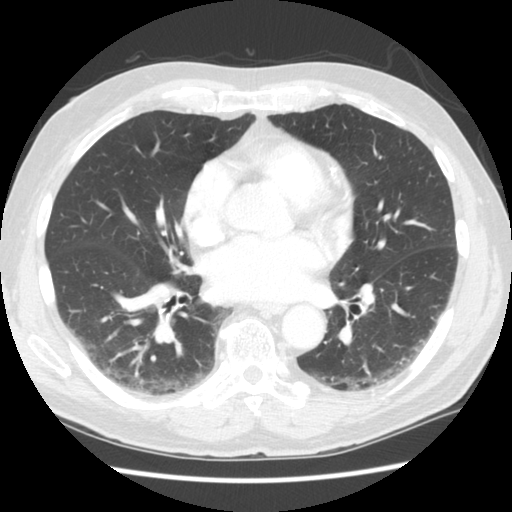
Axial slice 124 of 258 of a chest CT (slice 1 is the lowest), reconstructed with the STANDARD kernel at 120 kVp; 2.50 mm slice thickness and 340 mm image width.
The readers outlined no nodule of 3 mm or more on this slice.